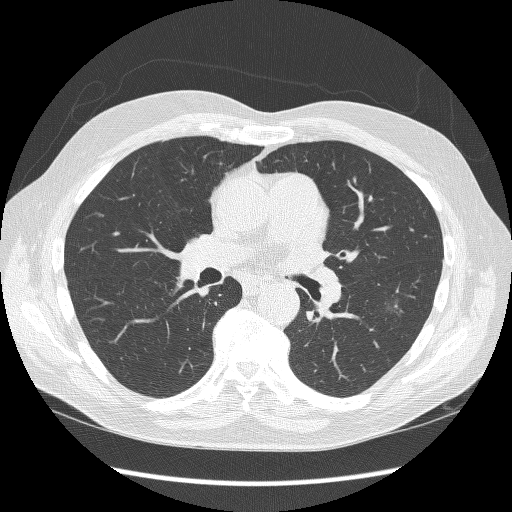
Chest CT, axial plane, 120 kVp, kernel BONE. Slice 182/298 from the bottom of the scan; thickness 1.25 mm; image width 368 mm.
Pulmonary nodule, outlined by two of the four readers, one of them on this slice. Box on this slice left=385, top=298, right=399, bottom=314, the one reader's outline on this slice; longest diameter on this slice 12.4 mm. Ratings, median across the readers with their spread, for the whole nodule: texture 1/5 (non-solid), both readers agreeing; margin 3/5 at the median of two readers, spread 1/5 (indistinct) to 5/5 (circumscribed); median sphericity 2.5/5 (readers ranged 2/5 to 3/5 (ovoid)); calcification absent, both readers agreeing; internal structure soft tissue, both readers agreeing; median subtlety 3.5/5 (readers ranged 3–4); malignancy likelihood 3.5/5 at the median of two readers, spread 3–4. Scale key (1–5): texture non-solid→solid, margin indistinct→circumscribed, sphericity linear→round, subtlety extremely subtle→obvious, malignancy likelihood highly unlikely→highly suspicious of cancer. Box edges are in pixels from the top-left corner of the image.